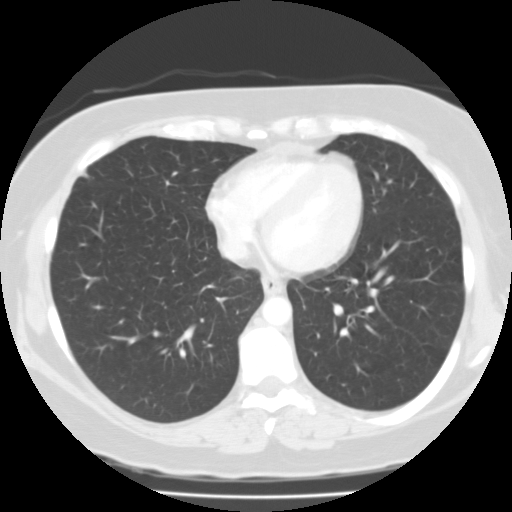
Slice 47/112 of a chest CT, counting up from the lowest; image width 337 mm, slice thickness 3.00 mm. Pulmonary nodule, outlined by one of the four readers. Box on this slice left=153, top=331, right=159, bottom=336, that reader's outline on this slice; longest diameter on this slice 4.4 mm. Ratings by that reader, for the whole nodule: texture 5/5 (solid); margin 5/5 (circumscribed); sphericity 5/5 (round); calcification solid calcification; internal structure soft tissue; subtlety 5/5; malignancy likelihood 1/5. Scale key (1–5): texture non-solid→solid, margin indistinct→circumscribed, sphericity linear→round, subtlety extremely subtle→obvious, malignancy likelihood highly unlikely→highly suspicious of cancer. Box edges are in pixels from the top-left corner of the image.
Scan settings: 135 kVp, FC01 reconstruction kernel.